One axial slice (183 of 209, counting up from the lowest) of a chest CT acquired at 120 kVp with the STANDARD kernel; the image is 355 mm wide and the slice is 1.25 mm thick.
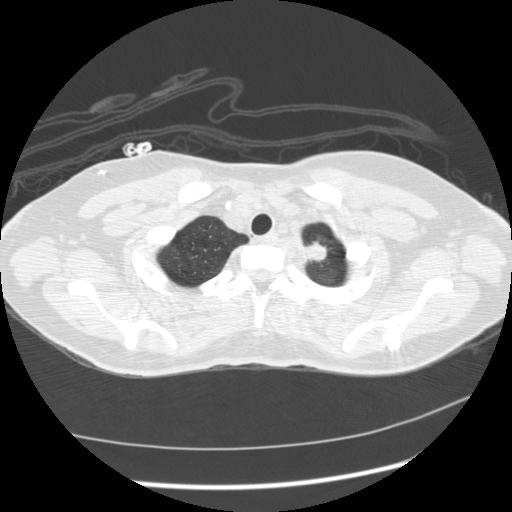
Pulmonary nodule outlined by all four readers; box left=304, top=240, right=328, bottom=267 (the union of the readers' outlines on this slice); median longest diameter on this slice 17.5 mm (readers' outlines 16.5–20.2 mm). Ratings, median across the readers with their spread, for the whole nodule: median texture 4/5 (readers ranged 4/5 to 5/5 (solid)); margin 3.5/5 at the median of four readers, spread 3/5 to 4/5; sphericity 3.5/5 at the median of four readers, spread 2/5 to 5/5 (round); calcification absent from all four readers; internal structure soft tissue from all four readers; subtlety 5/5 from all four readers; malignancy likelihood 4.5/5 at the median of four readers, spread 3–5. Scale key (1–5): texture non-solid→solid, margin indistinct→circumscribed, sphericity linear→round, subtlety extremely subtle→obvious, malignancy likelihood highly unlikely→highly suspicious of cancer. Box edges are in pixels from the top-left corner of the image.